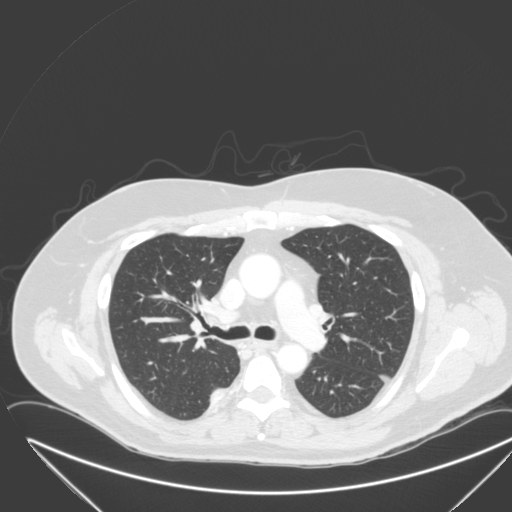
Axial chest CT slice 202 of 315 (counted from the lowest slice); tube voltage 120 kVp, convolution kernel B; slices 2.00 mm thick, image width 425 mm.
Pulmonary nodule, outlined by one of the four readers. Box on this slice left=211, top=389, right=224, bottom=406, that reader's outline on this slice; longest diameter on this slice 17.8 mm. Ratings by that reader, for the whole nodule: texture 5/5 (solid); margin 4/5; sphericity 2/5; calcification absent; internal structure soft tissue; subtlety 5/5; malignancy likelihood 4/5. Scale key (1–5): texture non-solid→solid, margin indistinct→circumscribed, sphericity linear→round, subtlety extremely subtle→obvious, malignancy likelihood highly unlikely→highly suspicious of cancer. Box edges are in pixels from the top-left corner of the image.